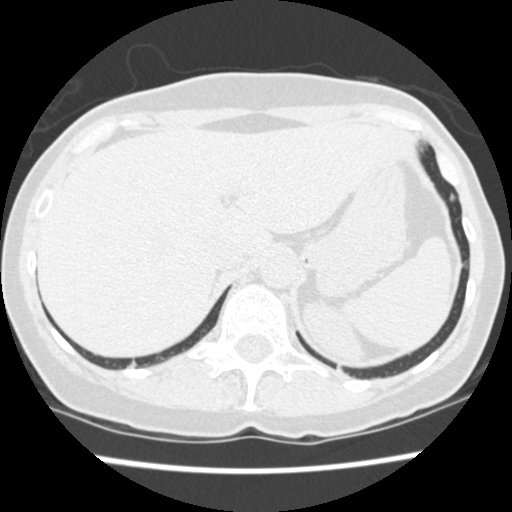
Chest CT, axial plane, 120 kVp, kernel STANDARD. Slice 52/471 from the bottom of the scan; thickness 1.25 mm; image width 300 mm.
Pulmonary nodule, outlined by all four readers. Box on this slice left=449, top=192, right=456, bottom=203, the union of the readers' outlines on this slice; longest diameter on this slice 4.9 mm on average over the four outlines (4.3–6.7 mm). The readers' prevailing ratings and who disagreed, for the whole nodule: texture 5/5 (solid) from all four readers; margin 4/5 by three of four readers; the rest gave 5/5 (circumscribed) (one); most readers (three of four) put sphericity at 3/5 (ovoid), others 5/5 (round) (one); calcification absent from all four readers; internal structure soft tissue from all four readers; subtlety 3/5 by three of four readers; the rest gave 4/5 (one); malignancy likelihood 3/5 by two of four readers; the rest gave 2/5 (one), 4/5 (one). Scale key (1–5): texture non-solid→solid, margin indistinct→circumscribed, sphericity linear→round, subtlety extremely subtle→obvious, malignancy likelihood highly unlikely→highly suspicious of cancer. Box edges are in pixels from the top-left corner of the image.